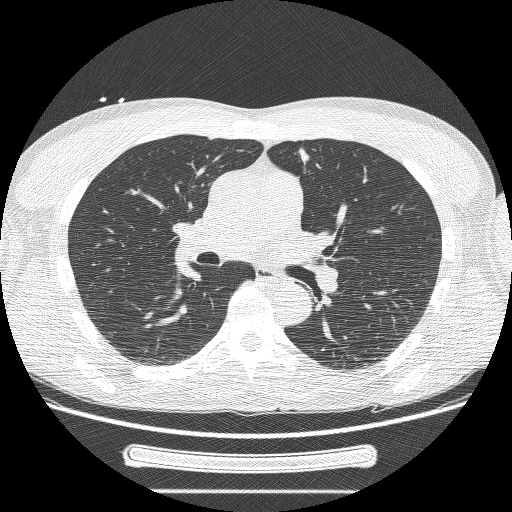
Slice 139/244 of a chest CT, counting up from the lowest; image width 373 mm, slice thickness 1.25 mm. Pulmonary nodule at left=298, top=147, right=310, bottom=163 (box = the union of the readers' outlines on this slice), outlined by three of the four readers, two of them on this slice; longest diameter on this slice 11.7 mm on average over the two outlines (10.6–12.7 mm). The readers' prevailing ratings and who disagreed, for the whole nodule: most readers (two of three) put texture at 5/5 (solid), others 3/5 (part-solid) (one); margin split among the readers: 1/5 (indistinct) (one), 2/5 (one), 3/5 (one); sphericity split among the readers: 2/5 (one), 3/5 (ovoid) (one), 4/5 (one); calcification absent, all three readers agreeing; internal structure soft tissue, all three readers agreeing; subtlety 5/5 from all three readers; most readers (two of three) put malignancy likelihood at 5/5, others 3/5 (one). Scale key (1–5): texture non-solid→solid, margin indistinct→circumscribed, sphericity linear→round, subtlety extremely subtle→obvious, malignancy likelihood highly unlikely→highly suspicious of cancer. Box edges are in pixels from the top-left corner of the image.
Tube voltage 120 kVp; convolution kernel BONE.